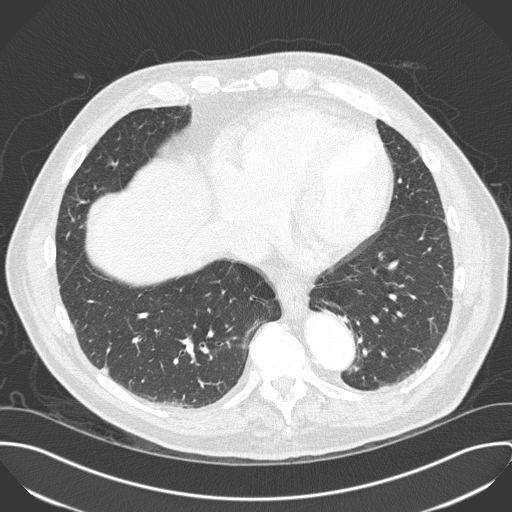
Chest CT, axial plane, 120 kVp, kernel B45f. Slice 110/330 from the bottom of the scan; thickness 1.00 mm; image width 390 mm.
Pulmonary nodule at left=99, top=367, right=109, bottom=377 (box = the union of the readers' outlines on this slice), outlined by two of the four readers; longest diameter on this slice 7.5–9.8 mm across the two outlines. Ratings across the readers, for the whole nodule: texture from 4/5 to 5/5 (solid) across the two readers; margin from 4/5 to 5/5 (circumscribed) across the two readers; sphericity from 3/5 (ovoid) to 4/5 across the two readers; calcification absent from both readers; internal structure soft tissue from both readers; subtlety rated between 3 and 4 out of 5 by the two readers; malignancy likelihood rated between 2 and 3 out of 5 by the two readers. Scale key (1–5): texture non-solid→solid, margin indistinct→circumscribed, sphericity linear→round, subtlety extremely subtle→obvious, malignancy likelihood highly unlikely→highly suspicious of cancer. Box edges are in pixels from the top-left corner of the image.